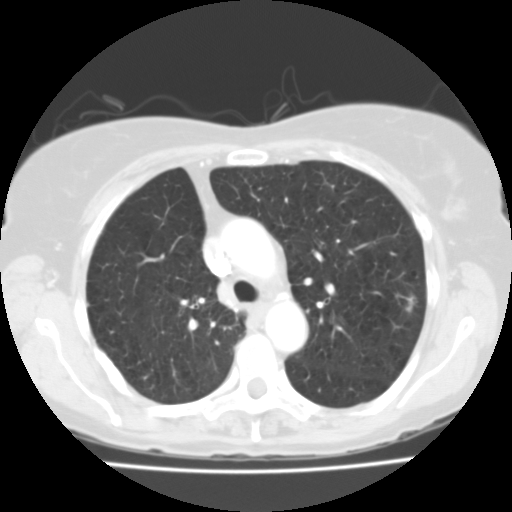
This is axial slice 74 of 112 (slice 1 is the lowest) of a chest CT; the image is 314 mm wide and the slice is 3.00 mm thick. Pulmonary nodule outlined by all four readers; box left=405, top=295, right=418, bottom=313 (the union of the readers' outlines on this slice); the four outlines give a longest diameter on this slice between 9.5 and 11.5 mm. Ratings across the readers, for the whole nodule: texture from 4/5 to 5/5 (solid) across the four readers; margin from 2/5 to 3/5 across the four readers; sphericity from 3/5 (ovoid) to 4/5 across the four readers; calcification absent from all four readers; internal structure soft tissue, all four readers agreeing; subtlety rated between 4 and 5 out of 5 by the four readers; malignancy likelihood 3–5/5 (the readers disagree). Scale key (1–5): texture non-solid→solid, margin indistinct→circumscribed, sphericity linear→round, subtlety extremely subtle→obvious, malignancy likelihood highly unlikely→highly suspicious of cancer. Box edges are in pixels from the top-left corner of the image.
Acquired at 135 kVp and reconstructed with the FC01 kernel.